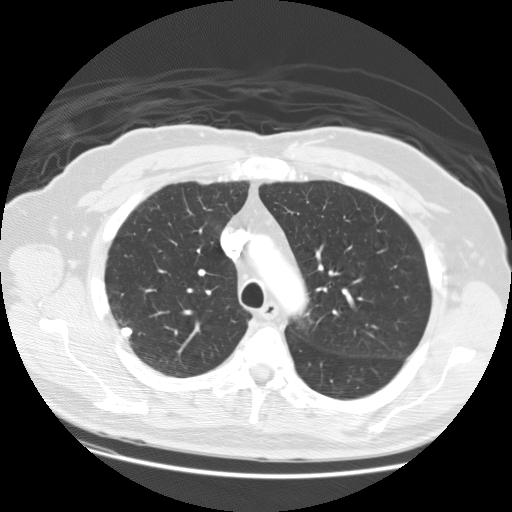
One axial slice (92 of 127, counting up from the lowest) of a chest CT acquired at 120 kVp with the STANDARD kernel; the image is 380 mm wide and the slice is 2.50 mm thick.
Pulmonary nodule at left=119, top=327, right=133, bottom=337 (box = the union of the readers' outlines on this slice), outlined by all four readers; longest diameter on this slice 9.3 mm on average over the four outlines (7.7–9.9 mm). Ratings, by the readers' most common answer with dissent counted, for the whole nodule: texture 5/5 (solid) from all four readers; margin 5/5 (circumscribed), all four readers agreeing; sphericity 4/5 by two of four readers; the rest gave 3/5 (ovoid) (one), 5/5 (round) (one); calcification solid calcification by three of four readers, absent (one); internal structure soft tissue from all four readers; subtlety split among the readers: 4/5 (two), 5/5 (two); malignancy likelihood 1/5 by three of four readers; the rest gave 2/5 (one). Scale key (1–5): texture non-solid→solid, margin indistinct→circumscribed, sphericity linear→round, subtlety extremely subtle→obvious, malignancy likelihood highly unlikely→highly suspicious of cancer. Box edges are in pixels from the top-left corner of the image.